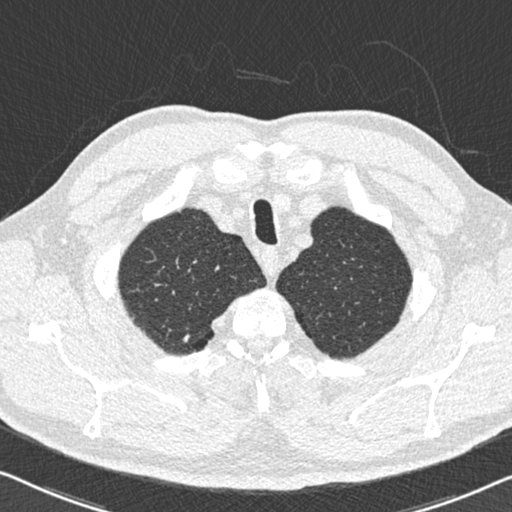
Axial slice 509 of 558 of a chest CT (slice 1 is the lowest), reconstructed with the B30f kernel at 120 kVp; 0.75 mm slice thickness and 332 mm image width.
Pulmonary nodule, outlined by all four readers. Box on this slice left=182, top=333, right=191, bottom=344, the union of the readers' outlines on this slice; the four outlines give a longest diameter on this slice between 5.1 and 7.6 mm. The readers' ratings, as ranges where they differ, for the whole nodule: texture from 4/5 to 5/5 (solid) across the four readers; margin from 4/5 to 5/5 (circumscribed) across the four readers; sphericity from 2/5 to 5/5 (round) across the four readers; calcification: absent (three), solid calcification (one); internal structure soft tissue, all four readers agreeing; subtlety from 3/5 to 5/5 across the four readers; malignancy likelihood from 1/5 to 3/5 across the four readers. Scale key (1–5): texture non-solid→solid, margin indistinct→circumscribed, sphericity linear→round, subtlety extremely subtle→obvious, malignancy likelihood highly unlikely→highly suspicious of cancer. Box edges are in pixels from the top-left corner of the image.